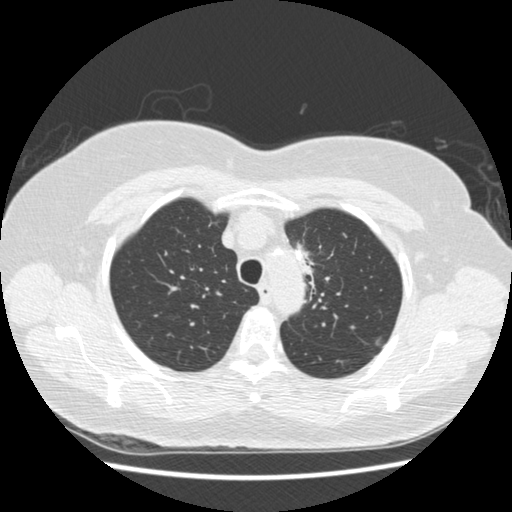
Axial slice 347 of 445 of a chest CT (slice 1 is the lowest), reconstructed with the STANDARD kernel at 120 kVp; 1.25 mm slice thickness and 330 mm image width.
Two pulmonary nodules on this slice, listed from the image's left to its right. (1) Pulmonary nodule, outlined by one of the four readers. Box on this slice left=296, top=244, right=314, bottom=288, that reader's outline on this slice; longest diameter on this slice 30.2 mm. That reader's ratings, for the whole nodule: texture 5/5 (solid); margin 2/5; sphericity 2/5; calcification absent; internal structure soft tissue; subtlety 5/5; malignancy likelihood 4/5. (2) Pulmonary nodule, outlined by all four readers. Box on this slice left=374, top=336, right=383, bottom=348, the union of the readers' outlines on this slice; median longest diameter on this slice 6.9 mm (readers' outlines 4.7–7.8 mm). Median ratings and the readers' spread, for the whole nodule: texture 2/5 at the median of four readers, spread 1/5 (non-solid) to 4/5; margin 4/5 at the median of four readers, spread 2/5 to 5/5 (circumscribed); sphericity 4/5 at the median of four readers, spread 3/5 (ovoid) to 5/5 (round); calcification absent, all four readers agreeing; internal structure soft tissue from all four readers; median subtlety 3/5 (readers ranged 3–5); median malignancy likelihood 4/5 (readers ranged 2–5). Scale key (1–5): texture non-solid→solid, margin indistinct→circumscribed, sphericity linear→round, subtlety extremely subtle→obvious, malignancy likelihood highly unlikely→highly suspicious of cancer. Box edges are in pixels from the top-left corner of the image.